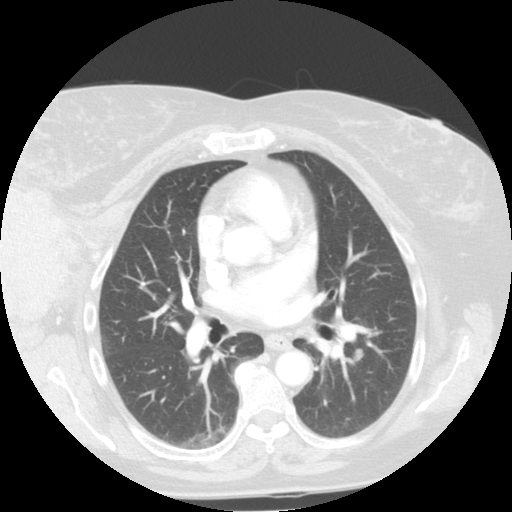
This is axial slice 69 of 113 (slice 1 is the lowest) of a chest CT; the image is 360 mm wide and the slice is 2.50 mm thick. Pulmonary nodule, outlined by all four readers. Box on this slice left=352, top=348, right=364, bottom=362, the union of the readers' outlines on this slice; median longest diameter on this slice 8.9 mm (readers' outlines 8.7–11.0 mm). Median ratings and the readers' spread, for the whole nodule: texture 5/5 (solid), all four readers agreeing; margin 4.5/5 at the median of four readers, spread 4/5 to 5/5 (circumscribed); sphericity 4/5 at the median of four readers, spread 4/5 to 5/5 (round); calcification absent from all four readers; internal structure soft tissue, all four readers agreeing; subtlety 3.5/5 at the median of four readers, spread 3–4; median malignancy likelihood 2.5/5 (readers ranged 2–5). Scale key (1–5): texture non-solid→solid, margin indistinct→circumscribed, sphericity linear→round, subtlety extremely subtle→obvious, malignancy likelihood highly unlikely→highly suspicious of cancer. Box edges are in pixels from the top-left corner of the image.
Acquired at 120 kVp and reconstructed with the STANDARD kernel.